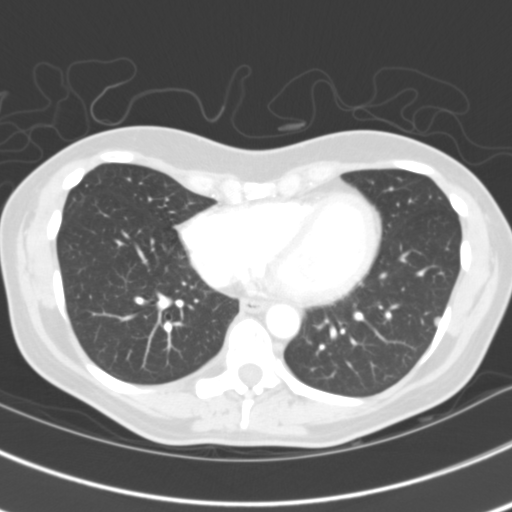
Axial slice 43 of 107 of a chest CT (slice 1 is the lowest), reconstructed with the B31f kernel at 120 kVp; 3.00 mm slice thickness and 300 mm image width.
Pulmonary nodule, outlined by all four readers. Box on this slice left=434, top=316, right=442, bottom=328, the union of the readers' outlines on this slice; median longest diameter on this slice 7.2 mm (readers' outlines 6.7–7.6 mm). Median ratings and the readers' spread, for the whole nodule: median texture 4.5/5 (readers ranged 2/5 to 5/5 (solid)); margin 4.5/5 at the median of four readers, spread 4/5 to 5/5 (circumscribed); median sphericity 3/5 (ovoid) (readers ranged 3/5 (ovoid) to 4/5); calcification absent from all four readers; internal structure soft tissue, all four readers agreeing; subtlety 4/5 at the median of four readers, spread 2–5; median malignancy likelihood 3/5 (readers ranged 2–3). Scale key (1–5): texture non-solid→solid, margin indistinct→circumscribed, sphericity linear→round, subtlety extremely subtle→obvious, malignancy likelihood highly unlikely→highly suspicious of cancer. Box edges are in pixels from the top-left corner of the image.